One axial slice (241 of 500, counting up from the lowest) of a chest CT acquired at 120 kVp with the STANDARD kernel; the image is 360 mm wide and the slice is 1.25 mm thick.
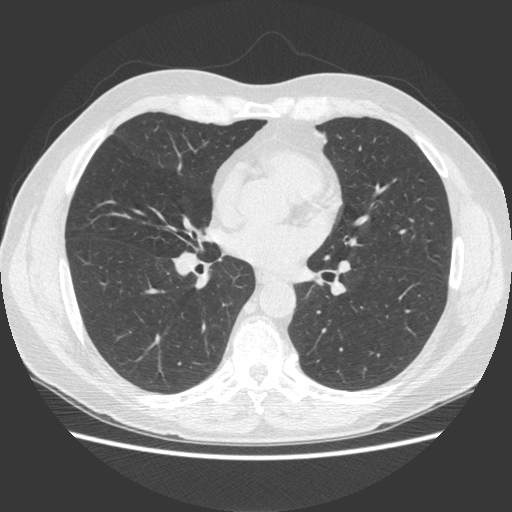
The readers outlined no nodule of 3 mm or more on this slice.